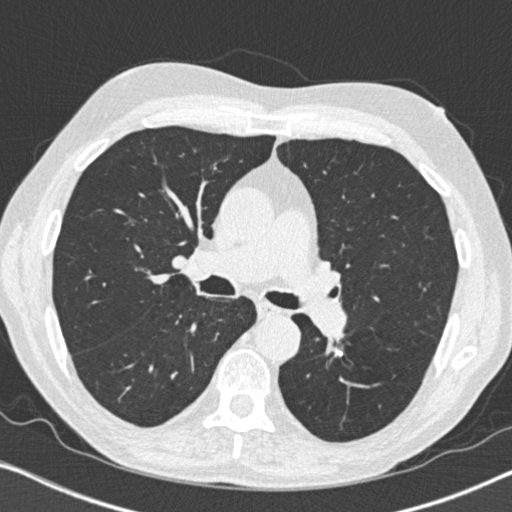
Axial slice 473 of 764 of a chest CT (slice 1 is the lowest), reconstructed with the B31f kernel at 120 kVp; 1.00 mm slice thickness and 331 mm image width.
Pulmonary nodule at left=336, top=351, right=342, bottom=356 (box = that reader's outline on this slice), outlined by one of the four readers; longest diameter on this slice 5.0 mm. Ratings by that reader, for the whole nodule: texture 5/5 (solid); margin 5/5 (circumscribed); sphericity 3/5 (ovoid); calcification solid calcification; internal structure soft tissue; subtlety 5/5; malignancy likelihood 1/5. Scale key (1–5): texture non-solid→solid, margin indistinct→circumscribed, sphericity linear→round, subtlety extremely subtle→obvious, malignancy likelihood highly unlikely→highly suspicious of cancer. Box edges are in pixels from the top-left corner of the image.